Axial slice 329 of 436 of a chest CT (slice 1 is the lowest), reconstructed with the STANDARD kernel at 120 kVp; 1.25 mm slice thickness and 360 mm image width.
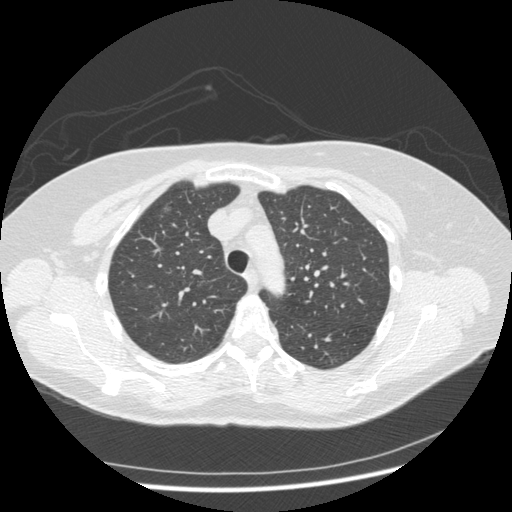
Pulmonary nodule, outlined by all four readers. Box on this slice left=160, top=201, right=172, bottom=214, the union of the readers' outlines on this slice; the four outlines give a longest diameter on this slice between 6.7 and 12.0 mm. The readers' ratings, as ranges where they differ, for the whole nodule: texture from 1/5 (non-solid) to 3/5 (part-solid) across the four readers; margin from 1/5 (indistinct) to 4/5 across the four readers; sphericity from 3/5 (ovoid) to 5/5 (round) across the four readers; calcification absent from all four readers; internal structure soft tissue, all four readers agreeing; subtlety rated between 1 and 3 out of 5 by the four readers; malignancy likelihood rated between 2 and 3 out of 5 by the four readers. Scale key (1–5): texture non-solid→solid, margin indistinct→circumscribed, sphericity linear→round, subtlety extremely subtle→obvious, malignancy likelihood highly unlikely→highly suspicious of cancer. Box edges are in pixels from the top-left corner of the image.